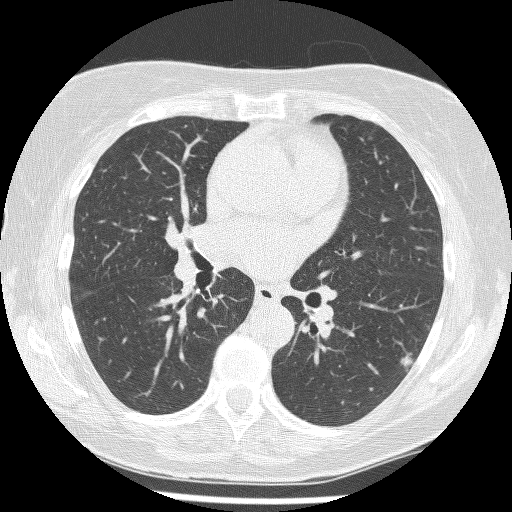
Axial chest CT slice 136 of 241 (counted from the lowest slice); 1.25 mm thick, image width 302 mm. Pulmonary nodule at left=399, top=351, right=414, bottom=372 (box = the union of the readers' outlines on this slice), outlined by all four readers; median longest diameter on this slice 10.0 mm (readers' outlines 8.0–11.8 mm). Ratings, median across the readers with their spread, for the whole nodule: median texture 4/5 (readers ranged 4/5 to 5/5 (solid)); median margin 2/5 (readers ranged 1/5 (indistinct) to 3/5); median sphericity 3.5/5 (readers ranged 3/5 (ovoid) to 5/5 (round)); calcification absent from all four readers; internal structure soft tissue, all four readers agreeing; median subtlety 4/5 (readers ranged 4–5); median malignancy likelihood 4/5 (readers ranged 3–5). Scale key (1–5): texture non-solid→solid, margin indistinct→circumscribed, sphericity linear→round, subtlety extremely subtle→obvious, malignancy likelihood highly unlikely→highly suspicious of cancer. Box edges are in pixels from the top-left corner of the image.
Tube voltage 120 kVp; convolution kernel BONE.